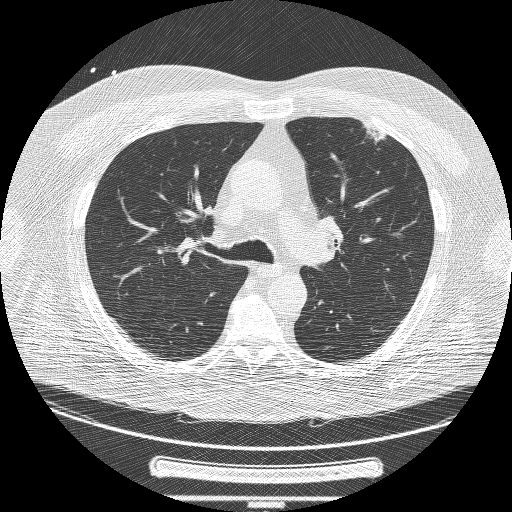
This is axial slice 150 of 239 (slice 1 is the lowest) of a chest CT; the image is 407 mm wide and the slice is 1.25 mm thick. Pulmonary nodule at left=362, top=123, right=385, bottom=144 (box = the union of the readers' outlines on this slice), outlined by two of the four readers; median longest diameter on this slice 18.6 mm (readers' outlines 16.0–21.2 mm). Ratings, median across the readers with their spread, for the whole nodule: median texture 4/5 (readers ranged 3/5 (part-solid) to 5/5 (solid)); median margin 2/5 (readers ranged 1/5 (indistinct) to 3/5); sphericity 2/5 at the median of two readers, spread 1/5 (linear) to 3/5 (ovoid); calcification absent from both readers; internal structure soft tissue from both readers; subtlety 5/5 from both readers; malignancy likelihood 5/5, both readers agreeing. Scale key (1–5): texture non-solid→solid, margin indistinct→circumscribed, sphericity linear→round, subtlety extremely subtle→obvious, malignancy likelihood highly unlikely→highly suspicious of cancer. Box edges are in pixels from the top-left corner of the image.
Scan settings: 120 kVp, BONE reconstruction kernel.